Chest CT, axial plane, 120 kVp, kernel STANDARD. Slice 160/258 from the bottom of the scan; thickness 1.25 mm; image width 440 mm.
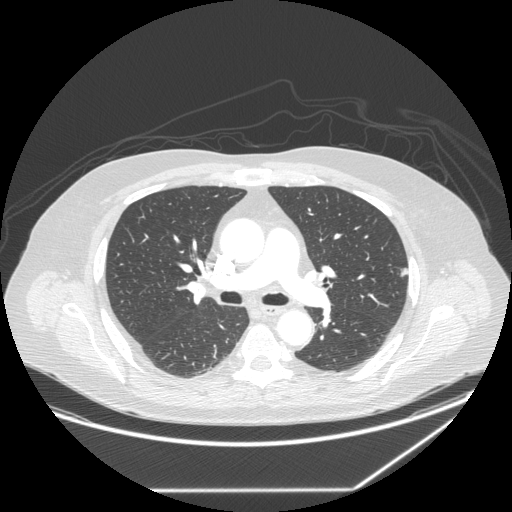
Pulmonary nodule, outlined by two of the four readers. Box on this slice left=401, top=268, right=407, bottom=277, the union of the readers' outlines on this slice; median longest diameter on this slice 8.5 mm (readers' outlines 7.7–9.3 mm). Ratings, median across the readers with their spread, for the whole nodule: texture 3/5 (part-solid), both readers agreeing; margin 2.5/5 at the median of two readers, spread 2/5 to 3/5; sphericity 3.5/5 at the median of two readers, spread 3/5 (ovoid) to 4/5; calcification absent, both readers agreeing; internal structure soft tissue, both readers agreeing; subtlety 4.5/5 at the median of two readers, spread 4–5; malignancy likelihood 3/5 from both readers. Scale key (1–5): texture non-solid→solid, margin indistinct→circumscribed, sphericity linear→round, subtlety extremely subtle→obvious, malignancy likelihood highly unlikely→highly suspicious of cancer. Box edges are in pixels from the top-left corner of the image.